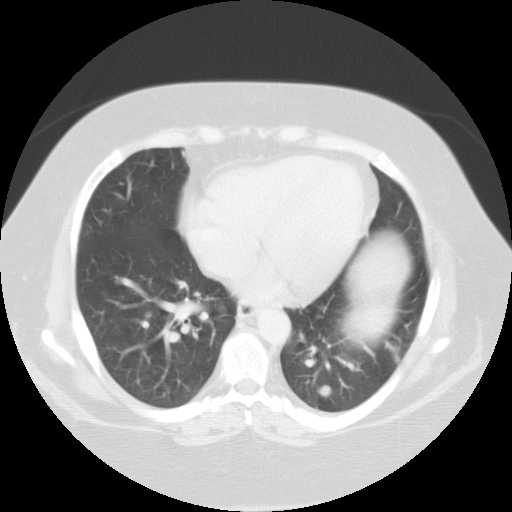
Axial chest CT slice 49 of 102 (counted from the lowest slice); 3.00 mm thick, image width 414 mm. Pulmonary nodule, outlined by all four readers. Box on this slice left=318, top=384, right=332, bottom=398, the union of the readers' outlines on this slice; longest diameter on this slice 11.0 mm on average over the four outlines (9.5–12.0 mm). The readers' prevailing ratings and who disagreed, for the whole nodule: texture 5/5 (solid), all four readers agreeing; margin 5/5 (circumscribed), all four readers agreeing; sphericity 5/5 (round) from all four readers; calcification absent from all four readers; internal structure soft tissue from all four readers; most readers (three of four) put subtlety at 5/5, others 3/5 (one); malignancy likelihood 5/5 by three of four readers; the rest gave 2/5 (one). Scale key (1–5): texture non-solid→solid, margin indistinct→circumscribed, sphericity linear→round, subtlety extremely subtle→obvious, malignancy likelihood highly unlikely→highly suspicious of cancer. Box edges are in pixels from the top-left corner of the image.
Acquired at 135 kVp and reconstructed with the FC01 kernel.